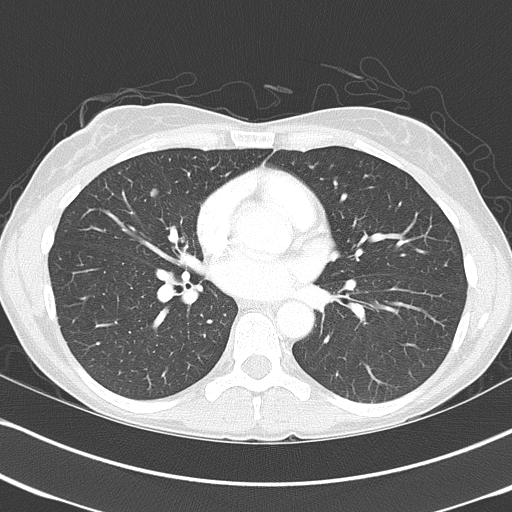
Axial chest CT slice 202 of 368 (counted from the lowest slice); 2.00 mm thick, image width 319 mm. Pulmonary nodule, outlined by all four readers. Box on this slice left=150, top=188, right=160, bottom=197, the union of the readers' outlines on this slice; longest diameter on this slice 5.0–7.1 mm across the four outlines. Ratings across the readers, for the whole nodule: texture from 4/5 to 5/5 (solid) across the four readers; margin from 3/5 to 5/5 (circumscribed) across the four readers; sphericity from 2/5 to 3/5 (ovoid) across the four readers; calcification: absent (two), non-central calcification (one), solid calcification (one); internal structure soft tissue from all four readers; subtlety 5/5, all four readers agreeing; malignancy likelihood from 2/5 to 4/5 across the four readers. Scale key (1–5): texture non-solid→solid, margin indistinct→circumscribed, sphericity linear→round, subtlety extremely subtle→obvious, malignancy likelihood highly unlikely→highly suspicious of cancer. Box edges are in pixels from the top-left corner of the image.
Acquired at 120 kVp and reconstructed with the B70f kernel.